Axial slice 310 of 490 of a chest CT (slice 1 is the lowest), reconstructed with the STANDARD kernel at 120 kVp; 1.25 mm slice thickness and 280 mm image width.
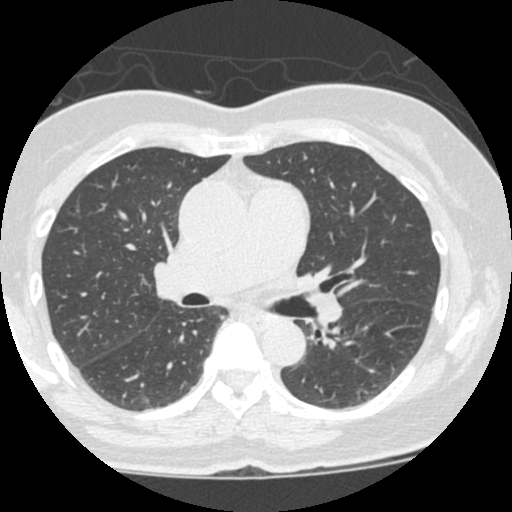
Pulmonary nodule at left=143, top=397, right=149, bottom=403 (box = the one reader's outline on this slice), outlined by all four readers, one of them on this slice; longest diameter on this slice 4.3 mm. Median ratings and the readers' spread, for the whole nodule: texture 5/5 (solid) from all four readers; median margin 4/5 (readers ranged 3/5 to 5/5 (circumscribed)); median sphericity 4/5 (readers ranged 3/5 (ovoid) to 5/5 (round)); calcification absent from all four readers; internal structure soft tissue, all four readers agreeing; median subtlety 3.5/5 (readers ranged 3–4); median malignancy likelihood 2.5/5 (readers ranged 2–3). Scale key (1–5): texture non-solid→solid, margin indistinct→circumscribed, sphericity linear→round, subtlety extremely subtle→obvious, malignancy likelihood highly unlikely→highly suspicious of cancer. Box edges are in pixels from the top-left corner of the image.